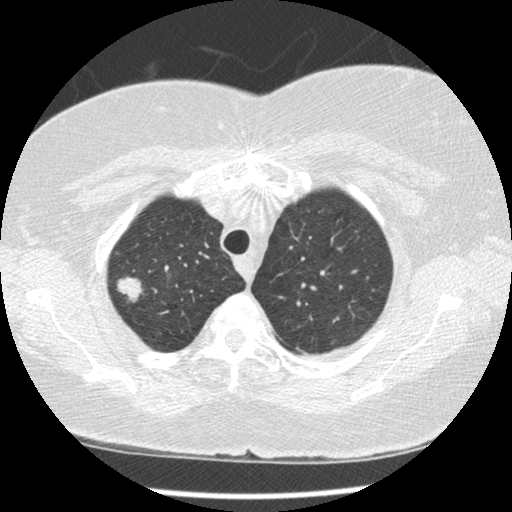
Axial slice 301 of 375 of a chest CT (slice 1 is the lowest), reconstructed with the STANDARD kernel at 120 kVp; 1.25 mm slice thickness and 320 mm image width.
Pulmonary nodule outlined by all four readers; box left=115, top=275, right=142, bottom=304 (the union of the readers' outlines on this slice); longest diameter on this slice 18.3 mm on average over the four outlines (17.5–19.8 mm). The readers' prevailing ratings and who disagreed, for the whole nodule: texture 5/5 (solid) by three of four readers; the rest gave 4/5 (one); margin 4/5 by two of four readers; the rest gave 3/5 (one), 5/5 (circumscribed) (one); sphericity split among the readers: 2/5 (one), 3/5 (ovoid) (one), 4/5 (one), 5/5 (round) (one); calcification absent from all four readers; internal structure soft tissue from all four readers; subtlety 5/5 from all four readers; malignancy likelihood 5/5 by three of four readers; the rest gave 3/5 (one). Scale key (1–5): texture non-solid→solid, margin indistinct→circumscribed, sphericity linear→round, subtlety extremely subtle→obvious, malignancy likelihood highly unlikely→highly suspicious of cancer. Box edges are in pixels from the top-left corner of the image.